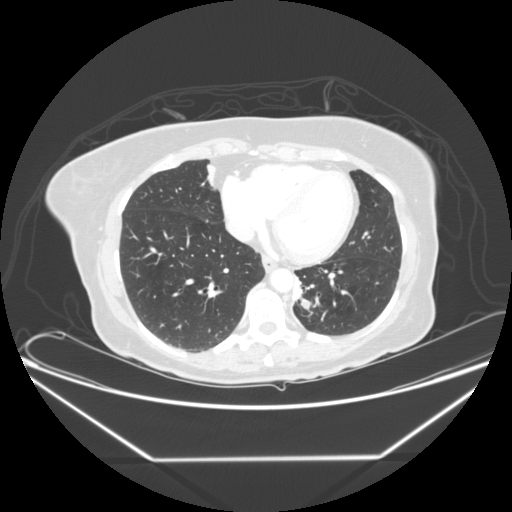
Axial slice 82 of 245 of a chest CT (slice 1 is the lowest), reconstructed with the STANDARD kernel at 120 kVp; 1.25 mm slice thickness and 423 mm image width.
Pulmonary nodule, outlined by all four readers. Box on this slice left=300, top=298, right=312, bottom=310, the union of the readers' outlines on this slice; the four outlines give a longest diameter on this slice between 9.2 and 11.1 mm. The readers' ratings, as ranges where they differ, for the whole nodule: texture 5/5 (solid), all four readers agreeing; margin from 4/5 to 5/5 (circumscribed) across the four readers; sphericity from 3/5 (ovoid) to 5/5 (round) across the four readers; calcification absent from all four readers; internal structure soft tissue, all four readers agreeing; subtlety 2–5/5 (the readers disagree); malignancy likelihood 3–4/5 (the readers disagree). Scale key (1–5): texture non-solid→solid, margin indistinct→circumscribed, sphericity linear→round, subtlety extremely subtle→obvious, malignancy likelihood highly unlikely→highly suspicious of cancer. Box edges are in pixels from the top-left corner of the image.